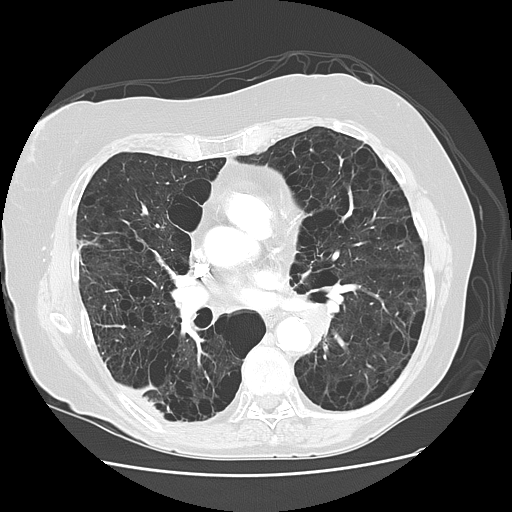
Axial slice 63 of 125 of a chest CT (slice 1 is the lowest), reconstructed with the LUNG kernel at 120 kVp; 2.50 mm slice thickness and 360 mm image width.
Pulmonary nodule at left=296, top=306, right=329, bottom=352 (box = that reader's outline on this slice), outlined by one of the four readers; longest diameter on this slice 35.3 mm. Ratings by that reader, for the whole nodule: texture 5/5 (solid); margin 5/5 (circumscribed); sphericity 5/5 (round); calcification absent; internal structure soft tissue; subtlety 3/5; malignancy likelihood 2/5. Scale key (1–5): texture non-solid→solid, margin indistinct→circumscribed, sphericity linear→round, subtlety extremely subtle→obvious, malignancy likelihood highly unlikely→highly suspicious of cancer. Box edges are in pixels from the top-left corner of the image.